Chest CT, axial plane, 120 kVp, kernel STANDARD. Slice 271/519 from the bottom of the scan; thickness 1.25 mm; image width 330 mm.
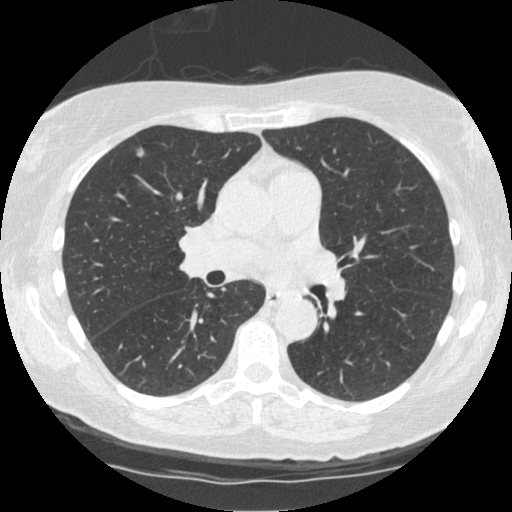
Pulmonary nodule outlined by all four readers; box left=135, top=145, right=146, bottom=158 (the union of the readers' outlines on this slice); median longest diameter on this slice 8.1 mm (readers' outlines 6.7–8.8 mm). Ratings, median across the readers with their spread, for the whole nodule: texture 5/5 (solid), all four readers agreeing; margin 4.5/5 at the median of four readers, spread 4/5 to 5/5 (circumscribed); sphericity 3.5/5 at the median of four readers, spread 3/5 (ovoid) to 5/5 (round); calcification absent, all four readers agreeing; internal structure soft tissue, all four readers agreeing; median subtlety 5/5 (readers ranged 4–5); malignancy likelihood 3/5 at the median of four readers, spread 2–3. Scale key (1–5): texture non-solid→solid, margin indistinct→circumscribed, sphericity linear→round, subtlety extremely subtle→obvious, malignancy likelihood highly unlikely→highly suspicious of cancer. Box edges are in pixels from the top-left corner of the image.